Chest CT, axial plane, 120 kVp, kernel B30f. Slice 222/483 from the bottom of the scan; thickness 0.75 mm; image width 334 mm.
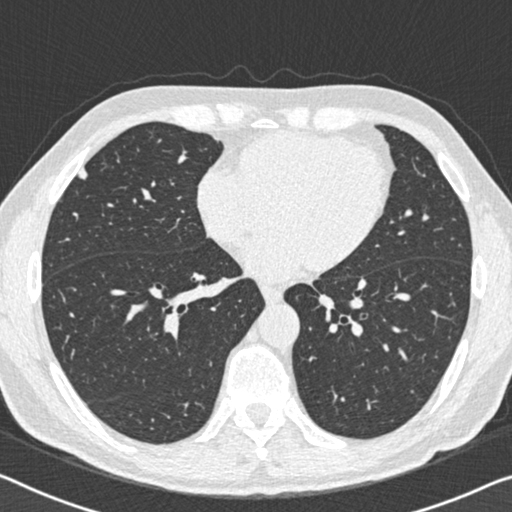
Pulmonary nodule outlined by all four readers; box left=77, top=166, right=88, bottom=180 (the union of the readers' outlines on this slice); longest diameter on this slice 7.9–9.9 mm across the four outlines. The readers' ratings, as ranges where they differ, for the whole nodule: texture from 4/5 to 5/5 (solid) across the four readers; margin from 4/5 to 5/5 (circumscribed) across the four readers; sphericity from 3/5 (ovoid) to 5/5 (round) across the four readers; calcification absent, all four readers agreeing; internal structure soft tissue, all four readers agreeing; subtlety 3–5/5 (the readers disagree); malignancy likelihood rated between 2 and 4 out of 5 by the four readers. Scale key (1–5): texture non-solid→solid, margin indistinct→circumscribed, sphericity linear→round, subtlety extremely subtle→obvious, malignancy likelihood highly unlikely→highly suspicious of cancer. Box edges are in pixels from the top-left corner of the image.